Axial chest CT slice 43 of 280 (counted from the lowest slice); tube voltage 140 kVp, convolution kernel D; slices 1.00 mm thick, image width 410 mm.
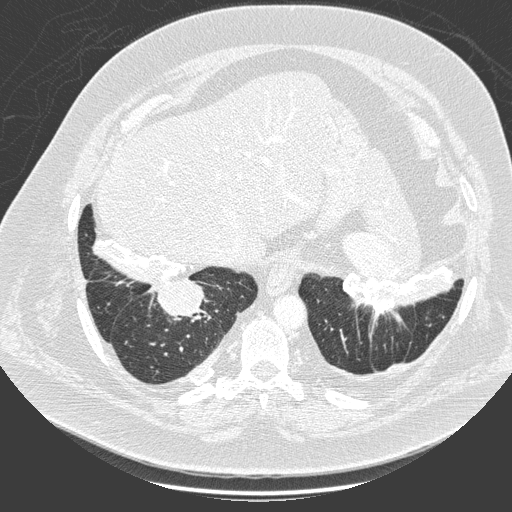
Pulmonary nodule, outlined by one of the four readers. Box on this slice left=155, top=276, right=206, bottom=320, that reader's outline on this slice; longest diameter on this slice 42.4 mm. That reader's ratings, for the whole nodule: texture 5/5 (solid); margin 4/5; sphericity 5/5 (round); calcification non-central calcification; internal structure soft tissue; subtlety 5/5; malignancy likelihood 5/5. Scale key (1–5): texture non-solid→solid, margin indistinct→circumscribed, sphericity linear→round, subtlety extremely subtle→obvious, malignancy likelihood highly unlikely→highly suspicious of cancer. Box edges are in pixels from the top-left corner of the image.